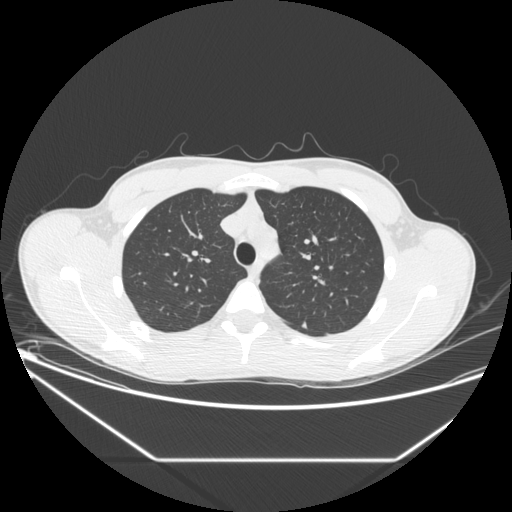
Slice 168/256 of a chest CT, counting up from the lowest; image width 400 mm, slice thickness 1.25 mm. Pulmonary nodule outlined by one of the four readers; box left=301, top=321, right=306, bottom=328 (that reader's outline on this slice); longest diameter on this slice 5.7 mm. Ratings by that reader, for the whole nodule: texture 5/5 (solid); margin 5/5 (circumscribed); sphericity 4/5; calcification absent; internal structure soft tissue; subtlety 3/5; malignancy likelihood 2/5. Scale key (1–5): texture non-solid→solid, margin indistinct→circumscribed, sphericity linear→round, subtlety extremely subtle→obvious, malignancy likelihood highly unlikely→highly suspicious of cancer. Box edges are in pixels from the top-left corner of the image.
Tube voltage 120 kVp; convolution kernel STANDARD.